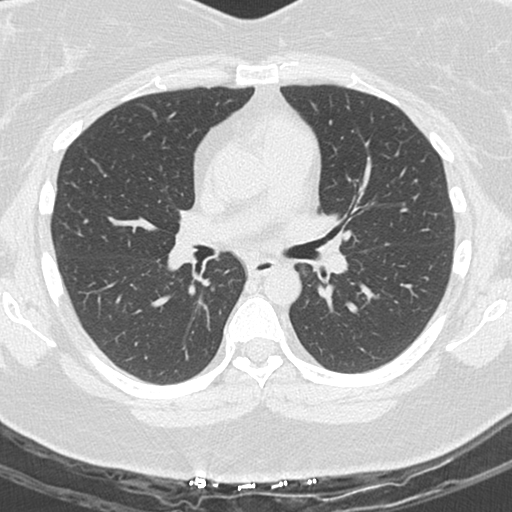
Axial slice 143 of 250 of a chest CT (slice 1 is the lowest), reconstructed with the B45f kernel at 120 kVp; 1.00 mm slice thickness and 290 mm image width.
This slice carries no reader outline of a nodule 3 mm or larger.